Axial slice 60 of 114 of a chest CT (slice 1 is the lowest), reconstructed with the B31s kernel at 130 kVp; 3.00 mm slice thickness and 316 mm image width.
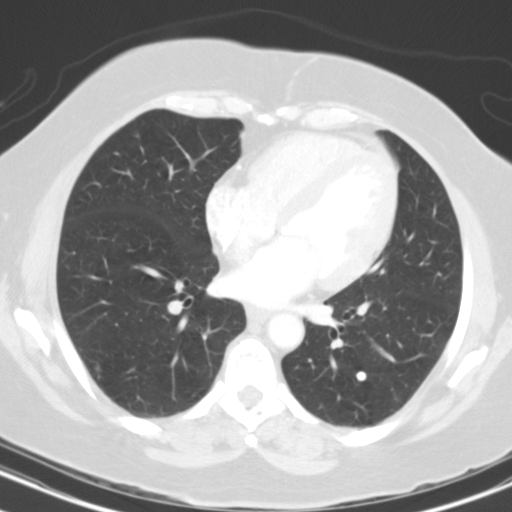
Pulmonary nodule at left=355, top=371, right=368, bottom=382 (box = the union of the readers' outlines on this slice), outlined by all four readers; median longest diameter on this slice 6.6 mm (readers' outlines 5.5–8.1 mm). Ratings, median across the readers with their spread, for the whole nodule: texture 5/5 (solid), all four readers agreeing; margin 5/5 (circumscribed) at the median of four readers, spread 4/5 to 5/5 (circumscribed); sphericity 5/5 (round), all four readers agreeing; calcification solid calcification, all four readers agreeing; internal structure soft tissue from all four readers; subtlety 5/5 at the median of four readers, spread 4–5; malignancy likelihood 1/5 from all four readers. Scale key (1–5): texture non-solid→solid, margin indistinct→circumscribed, sphericity linear→round, subtlety extremely subtle→obvious, malignancy likelihood highly unlikely→highly suspicious of cancer. Box edges are in pixels from the top-left corner of the image.